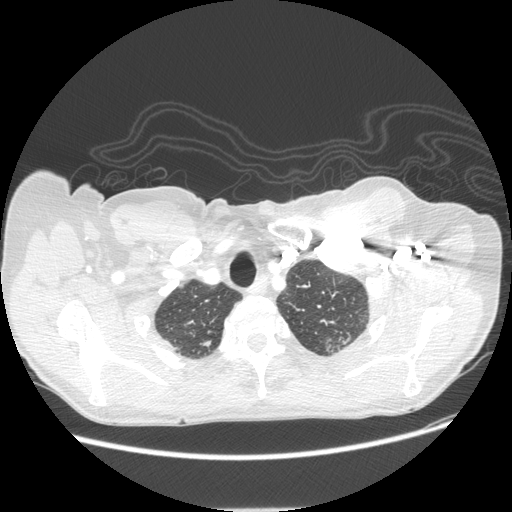
Chest CT, axial plane, 120 kVp, kernel STANDARD. Slice 195/232 from the bottom of the scan; thickness 1.25 mm; image width 380 mm.
Pulmonary nodule at left=201, top=339, right=212, bottom=347 (box = the union of the readers' outlines on this slice), outlined by all four readers; longest diameter on this slice 7.0–8.7 mm across the four outlines. The readers' ratings, as ranges where they differ, for the whole nodule: texture 5/5 (solid) from all four readers; margin from 3/5 to 5/5 (circumscribed) across the four readers; sphericity from 4/5 to 5/5 (round) across the four readers; calcification absent, all four readers agreeing; internal structure soft tissue, all four readers agreeing; subtlety rated between 2 and 4 out of 5 by the four readers; malignancy likelihood from 2/5 to 3/5 across the four readers. Scale key (1–5): texture non-solid→solid, margin indistinct→circumscribed, sphericity linear→round, subtlety extremely subtle→obvious, malignancy likelihood highly unlikely→highly suspicious of cancer. Box edges are in pixels from the top-left corner of the image.